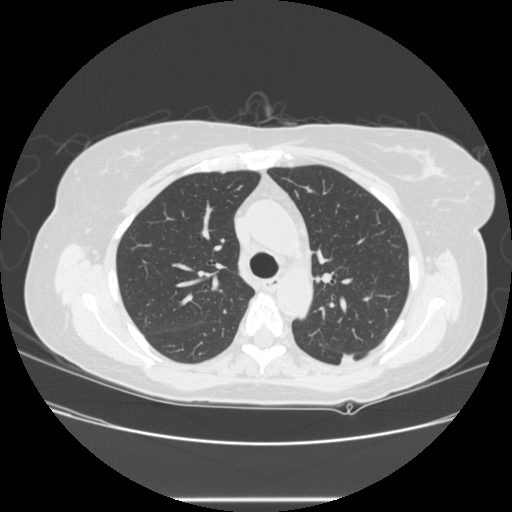
Axial slice 173 of 245 of a chest CT (slice 1 is the lowest), reconstructed with the STANDARD kernel at 120 kVp; 1.25 mm slice thickness and 374 mm image width.
Pulmonary nodule at left=339, top=352, right=356, bottom=366 (box = the union of the readers' outlines on this slice), outlined by all four readers; median longest diameter on this slice 13.5 mm (readers' outlines 11.0–14.5 mm). Median ratings and the readers' spread, for the whole nodule: texture 5/5 (solid), all four readers agreeing; median margin 3.5/5 (readers ranged 1/5 (indistinct) to 4/5); median sphericity 2.5/5 (readers ranged 2/5 to 4/5); calcification absent, all four readers agreeing; internal structure soft tissue from all four readers; subtlety 5/5 from all four readers; malignancy likelihood 5/5 at the median of four readers, spread 4–5. Scale key (1–5): texture non-solid→solid, margin indistinct→circumscribed, sphericity linear→round, subtlety extremely subtle→obvious, malignancy likelihood highly unlikely→highly suspicious of cancer. Box edges are in pixels from the top-left corner of the image.